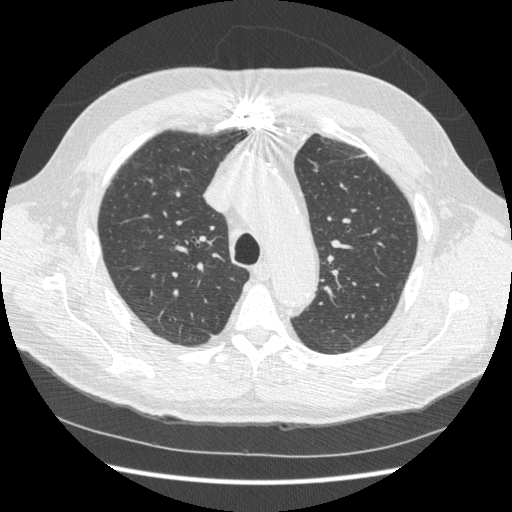
Slice 258/369 of a chest CT, counting up from the lowest; image width 360 mm, slice thickness 1.25 mm. Pulmonary nodule at left=210, top=334, right=214, bottom=339 (box = that reader's outline on this slice), outlined by one of the four readers; longest diameter on this slice 4.0 mm. That reader's ratings, for the whole nodule: texture 5/5 (solid); margin 1/5 (indistinct); sphericity 3/5 (ovoid); calcification absent; internal structure soft tissue; subtlety 5/5; malignancy likelihood 2/5. Scale key (1–5): texture non-solid→solid, margin indistinct→circumscribed, sphericity linear→round, subtlety extremely subtle→obvious, malignancy likelihood highly unlikely→highly suspicious of cancer. Box edges are in pixels from the top-left corner of the image.
Tube voltage 120 kVp; convolution kernel STANDARD.